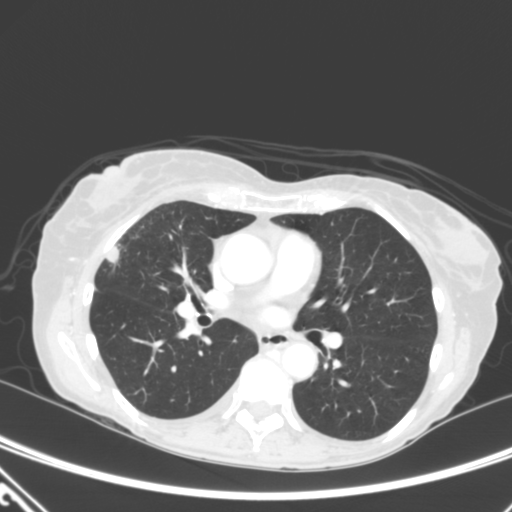
One axial slice (180 of 320, counting up from the lowest) of a chest CT acquired at 120 kVp with the B kernel; the image is 339 mm wide and the slice is 2.00 mm thick.
Pulmonary nodule, outlined by all four readers. Box on this slice left=104, top=245, right=122, bottom=264, the union of the readers' outlines on this slice; the four outlines give a longest diameter on this slice between 9.8 and 13.0 mm. Ratings across the readers, for the whole nodule: texture 5/5 (solid), all four readers agreeing; margin from 3/5 to 5/5 (circumscribed) across the four readers; sphericity from 3/5 (ovoid) to 5/5 (round) across the four readers; calcification absent, all four readers agreeing; internal structure soft tissue from all four readers; subtlety 5/5 from all four readers; malignancy likelihood 2–5/5 (the readers disagree). Scale key (1–5): texture non-solid→solid, margin indistinct→circumscribed, sphericity linear→round, subtlety extremely subtle→obvious, malignancy likelihood highly unlikely→highly suspicious of cancer. Box edges are in pixels from the top-left corner of the image.